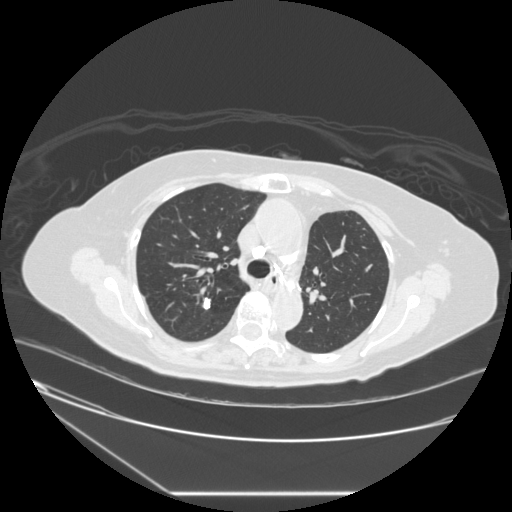
Axial chest CT slice 178 of 241 (counted from the lowest slice); tube voltage 120 kVp, convolution kernel STANDARD; slices 1.25 mm thick, image width 396 mm.
Pulmonary nodule at left=202, top=297, right=211, bottom=310 (box = the union of the readers' outlines on this slice), outlined three times (the source holds two more outlines, not used); median longest diameter on this slice 10.3 mm (readers' outlines 9.8–10.3 mm). Median ratings and the readers' spread, for the whole nodule: texture 5/5 (solid) at the median of three readers, spread 4/5 to 5/5 (solid); margin 4/5 at the median of three readers, spread 4/5 to 5/5 (circumscribed); median sphericity 3/5 (ovoid) (readers ranged 3/5 (ovoid) to 4/5); calcification: non-central calcification (two), absent (one); internal structure soft tissue from all three readers; subtlety 5/5, all three readers agreeing; malignancy likelihood 3/5 at the median of three readers, spread 2–3. Scale key (1–5): texture non-solid→solid, margin indistinct→circumscribed, sphericity linear→round, subtlety extremely subtle→obvious, malignancy likelihood highly unlikely→highly suspicious of cancer. Box edges are in pixels from the top-left corner of the image.